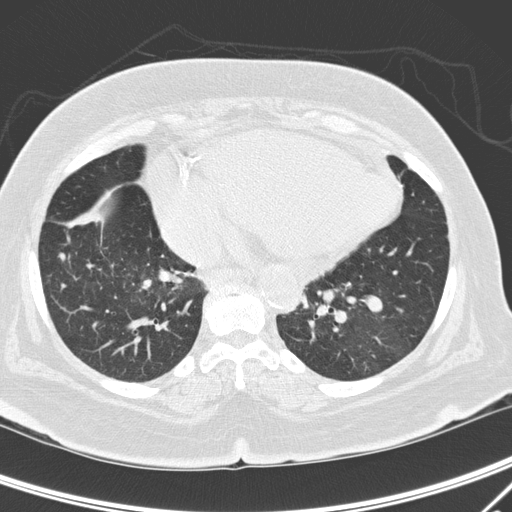
This is axial slice 97 of 295 (slice 1 is the lowest) of a chest CT; the image is 349 mm wide and the slice is 2.00 mm thick. None of the four readers outlined a nodule of 3 mm or more on this slice.
Acquired at 120 kVp and reconstructed with the D kernel.